Chest CT, axial plane, 120 kVp, kernel B45f. Slice 54/101 from the bottom of the scan; thickness 3.00 mm; image width 300 mm.
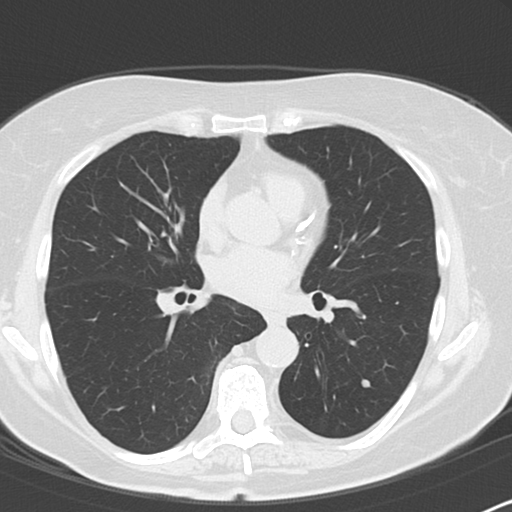
Pulmonary nodule outlined by three of the four readers; box left=360, top=379, right=369, bottom=388 (the union of the readers' outlines on this slice); longest diameter on this slice 5.5 mm on average over the three outlines (5.0–6.7 mm). Ratings, by the readers' most common answer with dissent counted, for the whole nodule: texture 5/5 (solid) from all three readers; margin 5/5 (circumscribed), all three readers agreeing; most readers (two of three) put sphericity at 5/5 (round), others 4/5 (one); calcification absent from all three readers; internal structure soft tissue, all three readers agreeing; subtlety 5/5 by two of three readers; the rest gave 4/5 (one); malignancy likelihood 3/5, all three readers agreeing. Scale key (1–5): texture non-solid→solid, margin indistinct→circumscribed, sphericity linear→round, subtlety extremely subtle→obvious, malignancy likelihood highly unlikely→highly suspicious of cancer. Box edges are in pixels from the top-left corner of the image.